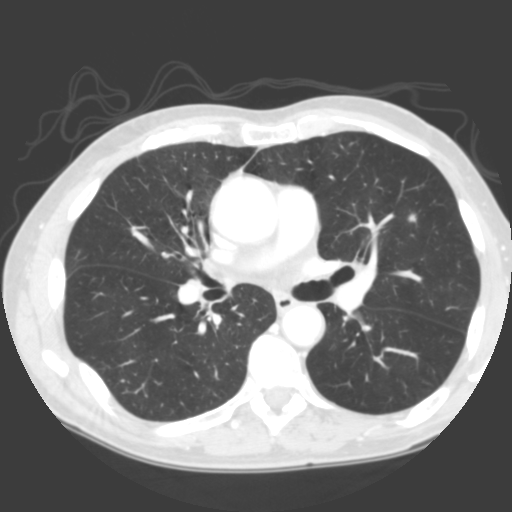
One axial slice (183 of 335, counting up from the lowest) of a chest CT acquired at 120 kVp with the B kernel; the image is 319 mm wide and the slice is 2.00 mm thick.
Pulmonary nodule, outlined by three of the four readers. Box on this slice left=406, top=212, right=417, bottom=224, the union of the readers' outlines on this slice; median longest diameter on this slice 8.0 mm (readers' outlines 7.0–8.0 mm). Median ratings and the readers' spread, for the whole nodule: median texture 4/5 (readers ranged 4/5 to 5/5 (solid)); margin 3/5 at the median of three readers, spread 2/5 to 4/5; sphericity 3/5 (ovoid) at the median of three readers, spread 3/5 (ovoid) to 4/5; calcification absent from all three readers; internal structure soft tissue, all three readers agreeing; subtlety 3/5 at the median of three readers, spread 3–5; median malignancy likelihood 3/5 (readers ranged 2–4). Scale key (1–5): texture non-solid→solid, margin indistinct→circumscribed, sphericity linear→round, subtlety extremely subtle→obvious, malignancy likelihood highly unlikely→highly suspicious of cancer. Box edges are in pixels from the top-left corner of the image.